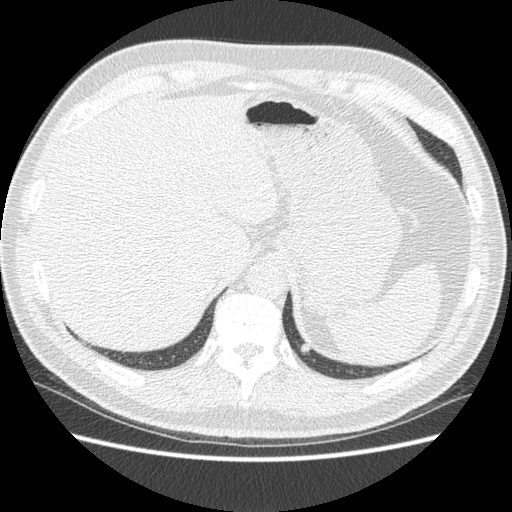
Slice 99/477 of a chest CT, counting up from the lowest; image width 360 mm, slice thickness 1.25 mm. Pulmonary nodule outlined by all four readers; box left=300, top=341, right=311, bottom=354 (the union of the readers' outlines on this slice); longest diameter on this slice 8.3 mm on average over the four outlines (7.6–9.2 mm). The readers' prevailing ratings and who disagreed, for the whole nodule: texture 5/5 (solid) from all four readers; most readers (three of four) put margin at 4/5, others 5/5 (circumscribed) (one); sphericity 3/5 (ovoid) by two of four readers; the rest gave 4/5 (one), 5/5 (round) (one); calcification split among the readers: solid calcification (one), non-central calcification (one), central calcification (one), absent (one); internal structure soft tissue from all four readers; subtlety split among the readers: 3/5 (two), 5/5 (two); malignancy likelihood split among the readers: 1/5 (two), 2/5 (two). Scale key (1–5): texture non-solid→solid, margin indistinct→circumscribed, sphericity linear→round, subtlety extremely subtle→obvious, malignancy likelihood highly unlikely→highly suspicious of cancer. Box edges are in pixels from the top-left corner of the image.
Tube voltage 120 kVp; convolution kernel STANDARD.